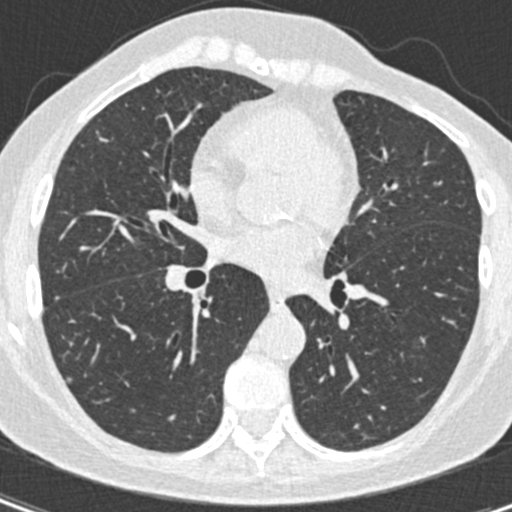
One axial slice (206 of 408, counting up from the lowest) of a chest CT acquired at 120 kVp with the B30f kernel; the image is 272 mm wide and the slice is 0.75 mm thick.
Pulmonary nodule outlined by one of the four readers; box left=55, top=296, right=60, bottom=300 (that reader's outline on this slice); longest diameter on this slice 3.1 mm. Ratings by that reader, for the whole nodule: texture 5/5 (solid); margin 5/5 (circumscribed); sphericity 5/5 (round); calcification absent; internal structure soft tissue; subtlety 5/5; malignancy likelihood 2/5. Scale key (1–5): texture non-solid→solid, margin indistinct→circumscribed, sphericity linear→round, subtlety extremely subtle→obvious, malignancy likelihood highly unlikely→highly suspicious of cancer. Box edges are in pixels from the top-left corner of the image.